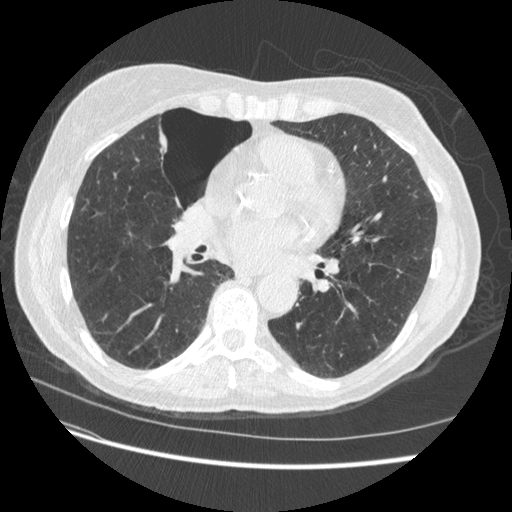
Chest CT, axial plane, 120 kVp, kernel STANDARD. Slice 238/509 from the bottom of the scan; thickness 1.25 mm; image width 360 mm.
Pulmonary nodule at left=397, top=269, right=403, bottom=273 (box = the union of the readers' outlines on this slice), outlined by three of the four readers, two of them on this slice; longest diameter on this slice 4.6 mm on average over the two outlines (4.1–5.1 mm). The readers' prevailing ratings and who disagreed, for the whole nodule: texture 5/5 (solid) by two of three readers; the rest gave 4/5 (one); margin split among the readers: 3/5 (one), 4/5 (one), 5/5 (circumscribed) (one); sphericity split among the readers: 2/5 (one), 3/5 (ovoid) (one), 4/5 (one); calcification absent, all three readers agreeing; internal structure soft tissue, all three readers agreeing; subtlety 4/5 from all three readers; malignancy likelihood split among the readers: 2/5 (one), 3/5 (one), 4/5 (one). Scale key (1–5): texture non-solid→solid, margin indistinct→circumscribed, sphericity linear→round, subtlety extremely subtle→obvious, malignancy likelihood highly unlikely→highly suspicious of cancer. Box edges are in pixels from the top-left corner of the image.